One axial slice (51 of 132, counting up from the lowest) of a chest CT acquired at 140 kVp with the BONE kernel; the image is 336 mm wide and the slice is 2.50 mm thick.
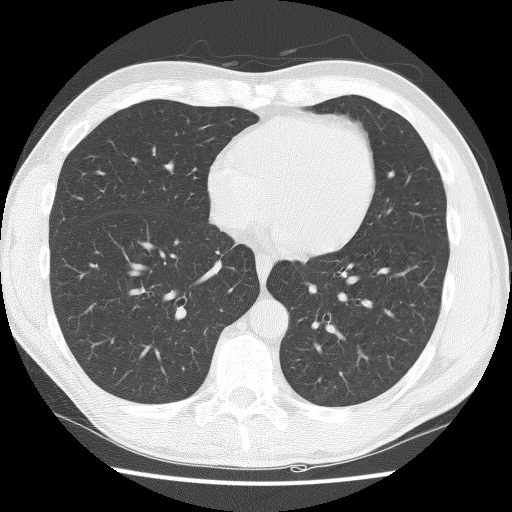
None of the four readers outlined a nodule of 3 mm or more on this slice.